Axial slice 175 of 239 of a chest CT (slice 1 is the lowest), reconstructed with the BONE kernel at 120 kVp; 1.25 mm slice thickness and 300 mm image width.
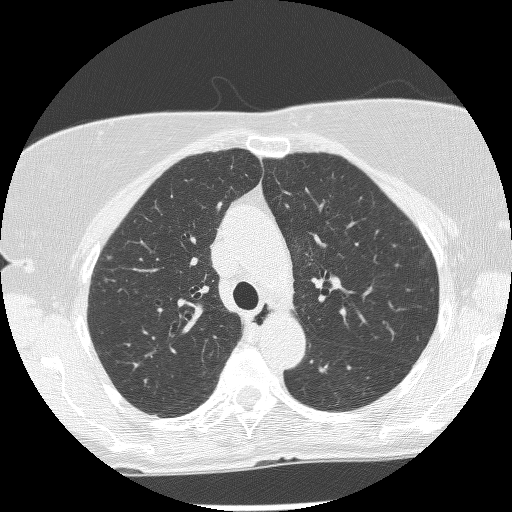
Pulmonary nodule outlined by one of the four readers; box left=106, top=256, right=111, bottom=260 (that reader's outline on this slice); longest diameter on this slice 3.8 mm. Ratings by that reader, for the whole nodule: texture 5/5 (solid); margin 5/5 (circumscribed); sphericity 4/5; calcification absent; internal structure soft tissue; subtlety 3/5; malignancy likelihood 3/5. Scale key (1–5): texture non-solid→solid, margin indistinct→circumscribed, sphericity linear→round, subtlety extremely subtle→obvious, malignancy likelihood highly unlikely→highly suspicious of cancer. Box edges are in pixels from the top-left corner of the image.